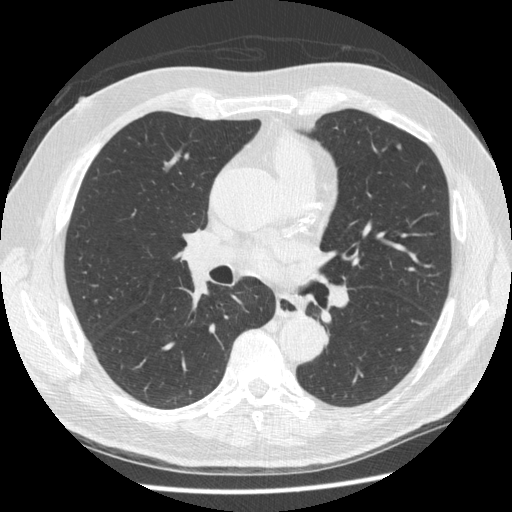
Axial slice 289 of 519 of a chest CT (slice 1 is the lowest), reconstructed with the STANDARD kernel at 120 kVp; 1.25 mm slice thickness and 360 mm image width.
Pulmonary nodule at left=395, top=143, right=401, bottom=149 (box = the union of the readers' outlines on this slice), outlined by all four readers; median longest diameter on this slice 4.0 mm (readers' outlines 3.8–5.5 mm). Ratings, median across the readers with their spread, for the whole nodule: texture 5/5 (solid), all four readers agreeing; median margin 4.5/5 (readers ranged 4/5 to 5/5 (circumscribed)); median sphericity 3.5/5 (readers ranged 2/5 to 5/5 (round)); calcification: absent (three), solid calcification (one); internal structure soft tissue from all four readers; subtlety 3/5 at the median of four readers, spread 2–4; median malignancy likelihood 2/5 (readers ranged 1–4). Scale key (1–5): texture non-solid→solid, margin indistinct→circumscribed, sphericity linear→round, subtlety extremely subtle→obvious, malignancy likelihood highly unlikely→highly suspicious of cancer. Box edges are in pixels from the top-left corner of the image.